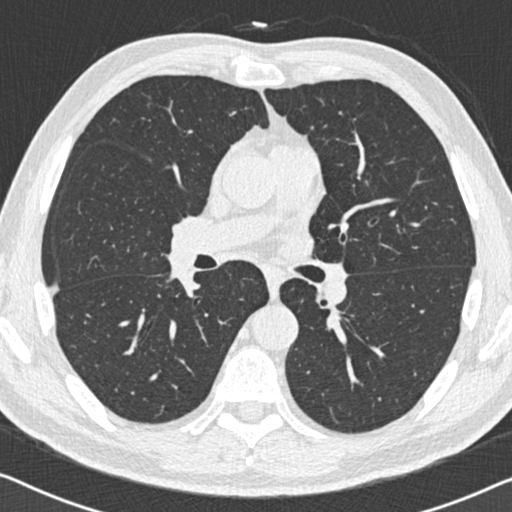
Chest CT, axial plane, 120 kVp, kernel B30f. Slice 334/558 from the bottom of the scan; thickness 0.75 mm; image width 332 mm.
This slice carries no reader outline of a nodule 3 mm or larger.